Axial slice 162 of 257 of a chest CT (slice 1 is the lowest), reconstructed with the STANDARD kernel at 120 kVp; 1.25 mm slice thickness and 403 mm image width.
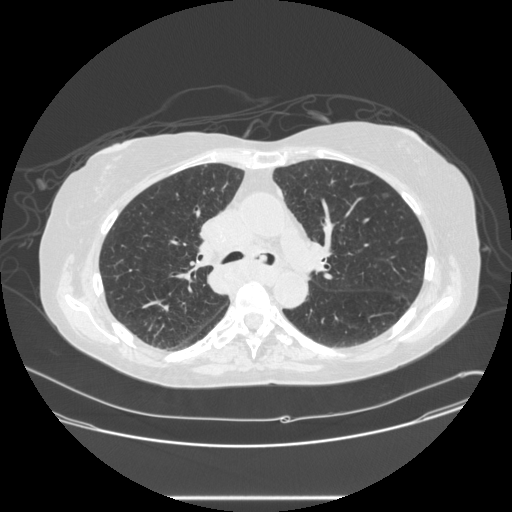
Pulmonary nodule, outlined by one of the four readers. Box on this slice left=382, top=192, right=390, bottom=199, that reader's outline on this slice; longest diameter on this slice 7.4 mm. Ratings by that reader, for the whole nodule: texture 1/5 (non-solid); margin 1/5 (indistinct); sphericity 4/5; calcification absent; internal structure soft tissue; subtlety 1/5; malignancy likelihood 3/5. Scale key (1–5): texture non-solid→solid, margin indistinct→circumscribed, sphericity linear→round, subtlety extremely subtle→obvious, malignancy likelihood highly unlikely→highly suspicious of cancer. Box edges are in pixels from the top-left corner of the image.